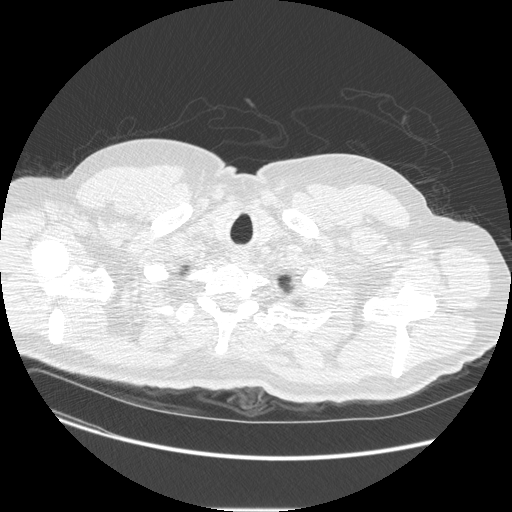
Axial chest CT slice 442 of 461 (counted from the lowest slice); 1.25 mm thick, image width 400 mm. Pulmonary nodule at left=284, top=296, right=293, bottom=302 (box = that reader's outline on this slice), outlined by one of the four readers; longest diameter on this slice 7.1 mm. Ratings by that reader, for the whole nodule: texture 5/5 (solid); margin 4/5; sphericity 4/5; calcification absent; internal structure soft tissue; subtlety 5/5; malignancy likelihood 3/5. Scale key (1–5): texture non-solid→solid, margin indistinct→circumscribed, sphericity linear→round, subtlety extremely subtle→obvious, malignancy likelihood highly unlikely→highly suspicious of cancer. Box edges are in pixels from the top-left corner of the image.
Acquired at 120 kVp and reconstructed with the STANDARD kernel.